Axial chest CT slice 222 of 321 (counted from the lowest slice); tube voltage 120 kVp, convolution kernel D; slices 2.00 mm thick, image width 285 mm.
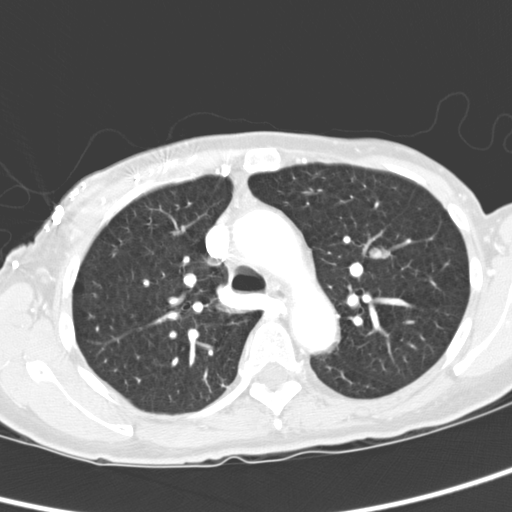
Pulmonary nodule at left=368, top=244, right=392, bottom=260 (box = the union of the readers' outlines on this slice), outlined by all four readers; median longest diameter on this slice 12.2 mm (readers' outlines 10.2–12.9 mm). Ratings, median across the readers with their spread, for the whole nodule: texture 5/5 (solid), all four readers agreeing; margin 5/5 (circumscribed), all four readers agreeing; median sphericity 4.5/5 (readers ranged 4/5 to 5/5 (round)); calcification absent, all four readers agreeing; internal structure soft tissue from all four readers; subtlety 5/5 from all four readers; median malignancy likelihood 4/5 (readers ranged 2–5). Scale key (1–5): texture non-solid→solid, margin indistinct→circumscribed, sphericity linear→round, subtlety extremely subtle→obvious, malignancy likelihood highly unlikely→highly suspicious of cancer. Box edges are in pixels from the top-left corner of the image.